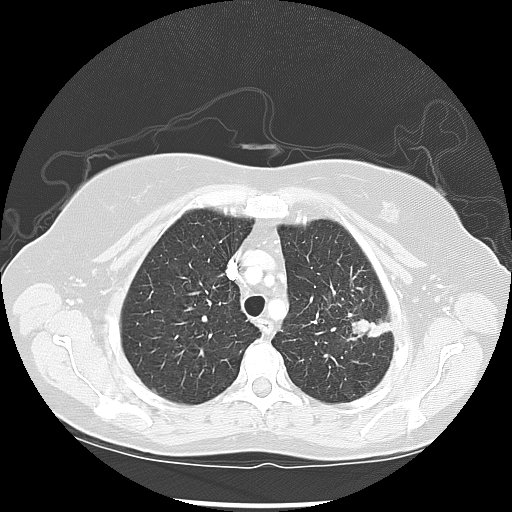
One axial slice (106 of 133, counting up from the lowest) of a chest CT acquired at 120 kVp with the LUNG kernel; the image is 360 mm wide and the slice is 2.50 mm thick.
Pulmonary nodule outlined by all four readers; box left=347, top=319, right=392, bottom=341 (the union of the readers' outlines on this slice); longest diameter on this slice 29.0 mm on average over the four outlines (26.9–33.7 mm). The readers' prevailing ratings and who disagreed, for the whole nodule: texture 5/5 (solid) from all four readers; margin split among the readers: 2/5 (one), 3/5 (one), 4/5 (one), 5/5 (circumscribed) (one); most readers (three of four) put sphericity at 3/5 (ovoid), others 5/5 (round) (one); calcification absent, all four readers agreeing; internal structure soft tissue, all four readers agreeing; subtlety 5/5, all four readers agreeing; malignancy likelihood split among the readers: 3/5 (two), 5/5 (two). Scale key (1–5): texture non-solid→solid, margin indistinct→circumscribed, sphericity linear→round, subtlety extremely subtle→obvious, malignancy likelihood highly unlikely→highly suspicious of cancer. Box edges are in pixels from the top-left corner of the image.